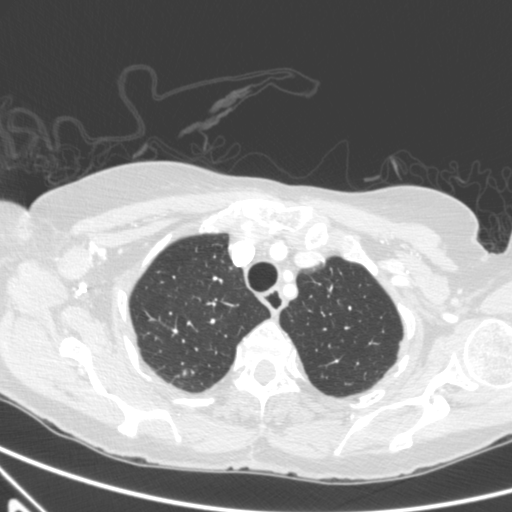
Axial chest CT slice 509 of 590 (counted from the lowest slice); tube voltage 120 kVp, convolution kernel B; slices 0.90 mm thick, image width 321 mm.
Pulmonary nodule at left=182, top=369, right=187, bottom=377 (box = the union of the readers' outlines on this slice), outlined by three of the four readers; longest diameter on this slice 4.7 mm on average over the three outlines (3.7–5.6 mm). Ratings, by the readers' most common answer with dissent counted, for the whole nodule: most readers (two of three) put texture at 4/5, others 5/5 (solid) (one); margin split among the readers: 3/5 (one), 4/5 (one), 5/5 (circumscribed) (one); sphericity split among the readers: 3/5 (ovoid) (one), 4/5 (one), 5/5 (round) (one); calcification absent, all three readers agreeing; internal structure soft tissue from all three readers; subtlety 3/5, all three readers agreeing; malignancy likelihood 3/5 by two of three readers; the rest gave 2/5 (one). Scale key (1–5): texture non-solid→solid, margin indistinct→circumscribed, sphericity linear→round, subtlety extremely subtle→obvious, malignancy likelihood highly unlikely→highly suspicious of cancer. Box edges are in pixels from the top-left corner of the image.